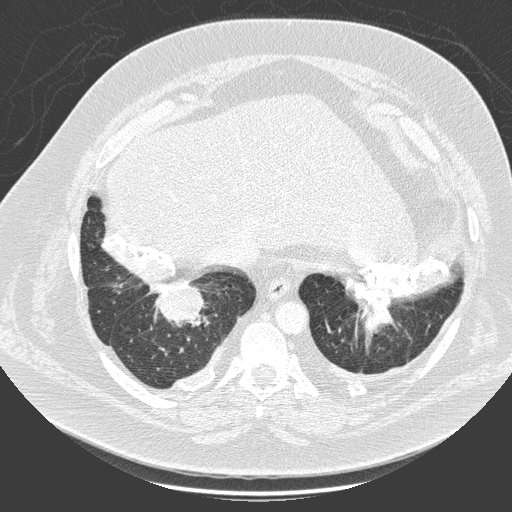
Slice 56/280 of a chest CT, counting up from the lowest; image width 410 mm, slice thickness 1.00 mm. Pulmonary nodule outlined by one of the four readers; box left=155, top=285, right=204, bottom=326 (that reader's outline on this slice); longest diameter on this slice 42.6 mm. Ratings by that reader, for the whole nodule: texture 5/5 (solid); margin 4/5; sphericity 5/5 (round); calcification non-central calcification; internal structure soft tissue; subtlety 5/5; malignancy likelihood 5/5. Scale key (1–5): texture non-solid→solid, margin indistinct→circumscribed, sphericity linear→round, subtlety extremely subtle→obvious, malignancy likelihood highly unlikely→highly suspicious of cancer. Box edges are in pixels from the top-left corner of the image.
Tube voltage 140 kVp; convolution kernel D.